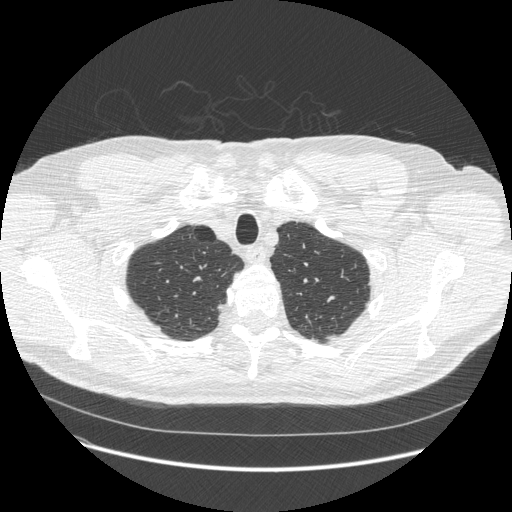
Chest CT, axial plane, 120 kVp, kernel STANDARD. Slice 462/541 from the bottom of the scan; thickness 1.25 mm; image width 400 mm.
Pulmonary nodule, outlined by one of the four readers. Box on this slice left=156, top=326, right=161, bottom=331, that reader's outline on this slice; longest diameter on this slice 5.5 mm. That reader's ratings, for the whole nodule: texture 5/5 (solid); margin 5/5 (circumscribed); sphericity 4/5; calcification absent; internal structure soft tissue; subtlety 5/5; malignancy likelihood 3/5. Scale key (1–5): texture non-solid→solid, margin indistinct→circumscribed, sphericity linear→round, subtlety extremely subtle→obvious, malignancy likelihood highly unlikely→highly suspicious of cancer. Box edges are in pixels from the top-left corner of the image.